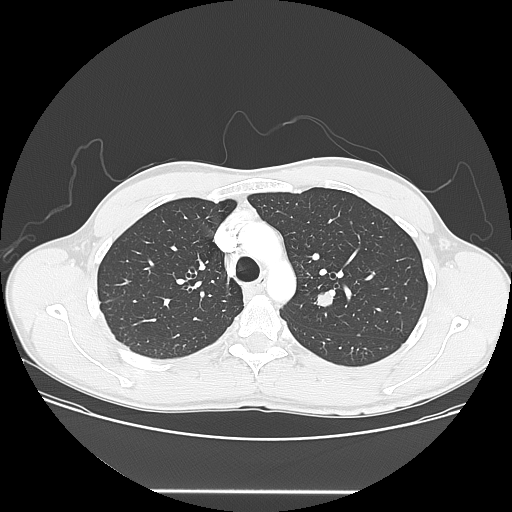
One axial slice (112 of 150, counting up from the lowest) of a chest CT acquired at 120 kVp with the LUNG kernel; the image is 400 mm wide and the slice is 2.50 mm thick.
Pulmonary nodule, outlined by all four readers. Box on this slice left=314, top=292, right=334, bottom=307, the union of the readers' outlines on this slice; longest diameter on this slice 13.6–16.3 mm across the four outlines. Ratings across the readers, for the whole nodule: texture from 4/5 to 5/5 (solid) across the four readers; margin from 3/5 to 5/5 (circumscribed) across the four readers; sphericity from 3/5 (ovoid) to 5/5 (round) across the four readers; calcification absent, all four readers agreeing; internal structure soft tissue, all four readers agreeing; subtlety 3–5/5 (the readers disagree); malignancy likelihood rated between 2 and 4 out of 5 by the four readers. Scale key (1–5): texture non-solid→solid, margin indistinct→circumscribed, sphericity linear→round, subtlety extremely subtle→obvious, malignancy likelihood highly unlikely→highly suspicious of cancer. Box edges are in pixels from the top-left corner of the image.